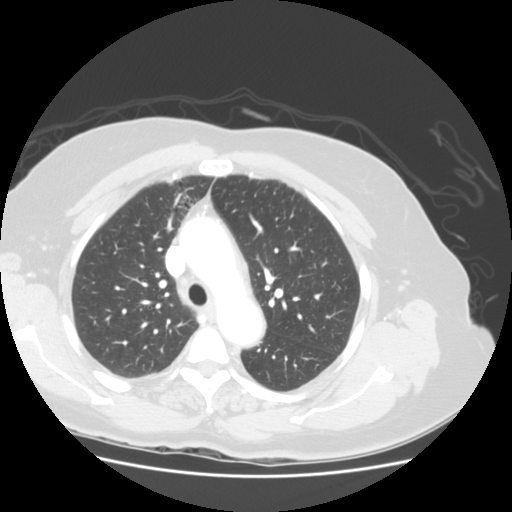
Slice 77/114 of a chest CT, counting up from the lowest; image width 360 mm, slice thickness 2.50 mm. No nodule of 3 mm or larger was outlined by any of the four readers on this slice.
Tube voltage 120 kVp; convolution kernel STANDARD.